One axial slice (292 of 326, counting up from the lowest) of a chest CT acquired at 120 kVp with the B45f kernel; the image is 330 mm wide and the slice is 1.00 mm thick.
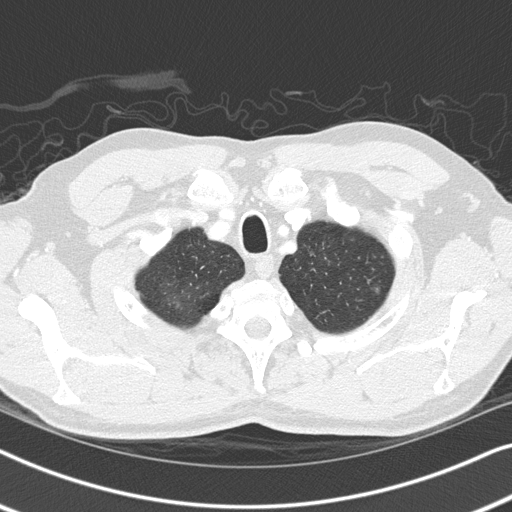
Pulmonary nodule at left=369, top=286, right=383, bottom=295 (box = the union of the readers' outlines on this slice), outlined by all four readers; longest diameter on this slice 7.3 mm on average over the four outlines (6.7–7.5 mm). The readers' prevailing ratings and who disagreed, for the whole nodule: texture 1/5 (non-solid) by three of four readers; the rest gave 4/5 (one); margin 2/5 by two of four readers; the rest gave 1/5 (indistinct) (one), 5/5 (circumscribed) (one); most readers (three of four) put sphericity at 4/5, others 5/5 (round) (one); calcification absent, all four readers agreeing; internal structure soft tissue from all four readers; subtlety 1/5 by two of four readers; the rest gave 2/5 (one), 4/5 (one); malignancy likelihood split among the readers: 2/5 (two), 3/5 (two). Scale key (1–5): texture non-solid→solid, margin indistinct→circumscribed, sphericity linear→round, subtlety extremely subtle→obvious, malignancy likelihood highly unlikely→highly suspicious of cancer. Box edges are in pixels from the top-left corner of the image.